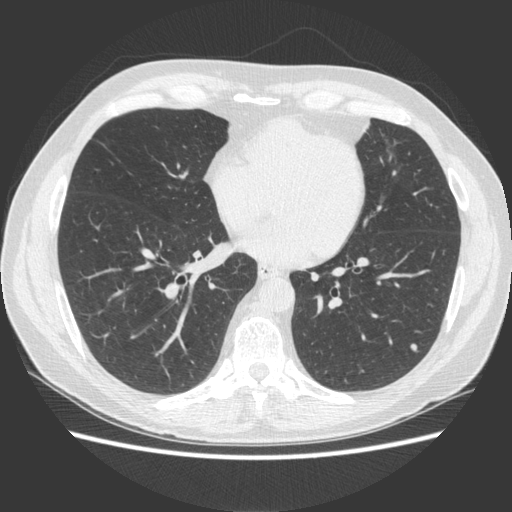
Chest CT, axial plane, 120 kVp, kernel STANDARD. Slice 200/500 from the bottom of the scan; thickness 1.25 mm; image width 360 mm.
Pulmonary nodule at left=409, top=344, right=417, bottom=352 (box = the union of the readers' outlines on this slice), outlined by three of the four readers; longest diameter on this slice 6.7 mm on average over the three outlines (6.3–7.5 mm). Ratings, by the readers' most common answer with dissent counted, for the whole nodule: most readers (two of three) put texture at 5/5 (solid), others 4/5 (one); margin 4/5 by two of three readers; the rest gave 5/5 (circumscribed) (one); sphericity split among the readers: 3/5 (ovoid) (one), 4/5 (one), 5/5 (round) (one); calcification absent from all three readers; internal structure soft tissue, all three readers agreeing; subtlety 4/5 by two of three readers; the rest gave 5/5 (one); malignancy likelihood 2/5 by two of three readers; the rest gave 4/5 (one). Scale key (1–5): texture non-solid→solid, margin indistinct→circumscribed, sphericity linear→round, subtlety extremely subtle→obvious, malignancy likelihood highly unlikely→highly suspicious of cancer. Box edges are in pixels from the top-left corner of the image.